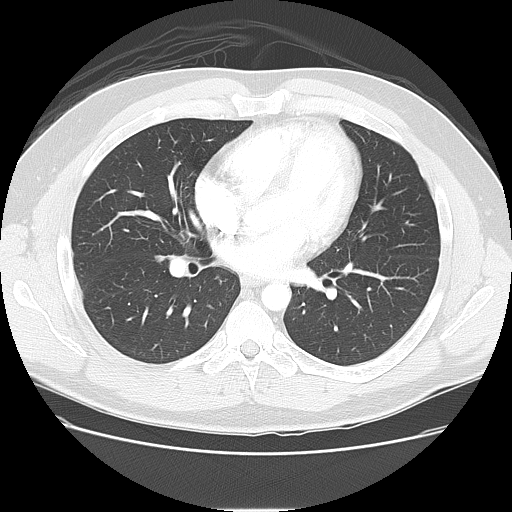
Chest CT, axial plane, 120 kVp, kernel LUNG. Slice 73/133 from the bottom of the scan; thickness 2.50 mm; image width 370 mm.
Pulmonary nodule, outlined by one of the four readers. Box on this slice left=155, top=255, right=165, bottom=262, that reader's outline on this slice; longest diameter on this slice 8.1 mm. That reader's ratings, for the whole nodule: texture 5/5 (solid); margin 2/5; sphericity 3/5 (ovoid); calcification absent; internal structure soft tissue; subtlety 2/5; malignancy likelihood 2/5. Scale key (1–5): texture non-solid→solid, margin indistinct→circumscribed, sphericity linear→round, subtlety extremely subtle→obvious, malignancy likelihood highly unlikely→highly suspicious of cancer. Box edges are in pixels from the top-left corner of the image.